Chest CT, axial plane, 120 kVp, kernel B30f. Slice 85/166 from the bottom of the scan; thickness 2.00 mm; image width 290 mm.
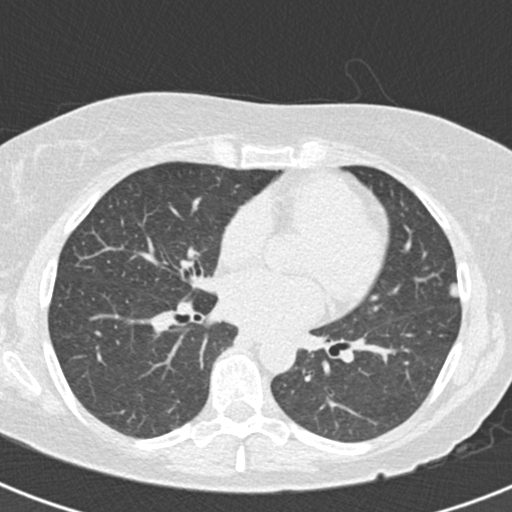
Pulmonary nodule, outlined by all four readers. Box on this slice left=449, top=282, right=460, bottom=299, the union of the readers' outlines on this slice; longest diameter on this slice 7.9–10.9 mm across the four outlines. The readers' ratings, as ranges where they differ, for the whole nodule: texture from 4/5 to 5/5 (solid) across the four readers; margin from 4/5 to 5/5 (circumscribed) across the four readers; sphericity from 4/5 to 5/5 (round) across the four readers; calcification absent from all four readers; internal structure soft tissue, all four readers agreeing; subtlety 4–5/5 (the readers disagree); malignancy likelihood from 3/5 to 4/5 across the four readers. Scale key (1–5): texture non-solid→solid, margin indistinct→circumscribed, sphericity linear→round, subtlety extremely subtle→obvious, malignancy likelihood highly unlikely→highly suspicious of cancer. Box edges are in pixels from the top-left corner of the image.